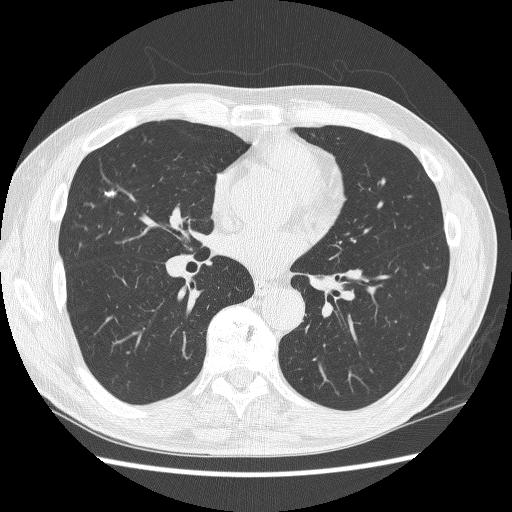
Axial chest CT slice 123 of 270 (counted from the lowest slice); tube voltage 120 kVp, convolution kernel BONE; slices 1.25 mm thick, image width 360 mm.
Pulmonary nodule at left=103, top=189, right=116, bottom=198 (box = the union of the readers' outlines on this slice), outlined by all four readers; median longest diameter on this slice 9.1 mm (readers' outlines 8.7–9.4 mm). Median ratings and the readers' spread, for the whole nodule: texture 5/5 (solid) from all four readers; median margin 4.5/5 (readers ranged 3/5 to 5/5 (circumscribed)); sphericity 2.5/5 at the median of four readers, spread 2/5 to 3/5 (ovoid); calcification split among the readers: solid calcification (two), absent (two); internal structure soft tissue, all four readers agreeing; median subtlety 4/5 (readers ranged 3–5); median malignancy likelihood 2/5 (readers ranged 1–3). Scale key (1–5): texture non-solid→solid, margin indistinct→circumscribed, sphericity linear→round, subtlety extremely subtle→obvious, malignancy likelihood highly unlikely→highly suspicious of cancer. Box edges are in pixels from the top-left corner of the image.